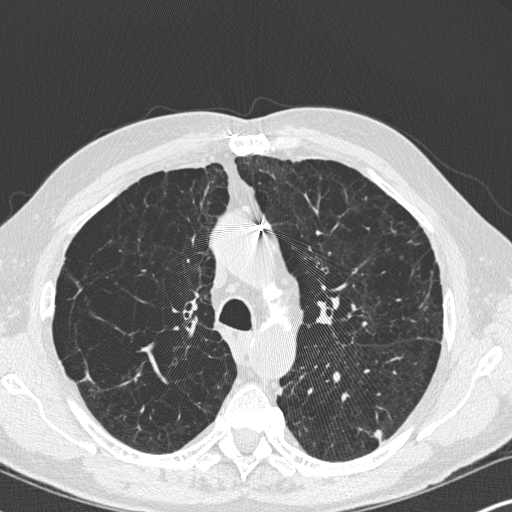
Chest CT, axial plane, 120 kVp, kernel B45f. Slice 220/347 from the bottom of the scan; thickness 1.00 mm; image width 320 mm.
Pulmonary nodule at left=370, top=429, right=384, bottom=446 (box = the union of the readers' outlines on this slice), outlined by all four readers; the four outlines give a longest diameter on this slice between 6.4 and 10.7 mm. The readers' ratings, as ranges where they differ, for the whole nodule: texture 5/5 (solid) from all four readers; margin from 2/5 to 5/5 (circumscribed) across the four readers; sphericity from 3/5 (ovoid) to 4/5 across the four readers; calcification absent from all four readers; internal structure soft tissue from all four readers; subtlety rated between 4 and 5 out of 5 by the four readers; malignancy likelihood 3/5 from all four readers. Scale key (1–5): texture non-solid→solid, margin indistinct→circumscribed, sphericity linear→round, subtlety extremely subtle→obvious, malignancy likelihood highly unlikely→highly suspicious of cancer. Box edges are in pixels from the top-left corner of the image.